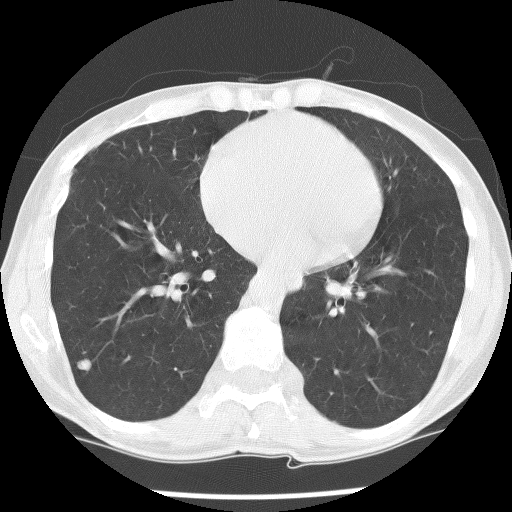
Chest CT, axial plane, 140 kVp, kernel BONE. Slice 56/135 from the bottom of the scan; thickness 2.50 mm; image width 285 mm.
Pulmonary nodule at left=75, top=358, right=91, bottom=372 (box = the union of the readers' outlines on this slice), outlined by three of the four readers; the three outlines give a longest diameter on this slice between 8.1 and 10.4 mm. Ratings across the readers, for the whole nodule: texture from 3/5 (part-solid) to 5/5 (solid) across the three readers; margin from 3/5 to 5/5 (circumscribed) across the three readers; sphericity from 3/5 (ovoid) to 4/5 across the three readers; calcification absent from all three readers; internal structure soft tissue from all three readers; subtlety 4–5/5 (the readers disagree); malignancy likelihood rated between 3 and 5 out of 5 by the three readers. Scale key (1–5): texture non-solid→solid, margin indistinct→circumscribed, sphericity linear→round, subtlety extremely subtle→obvious, malignancy likelihood highly unlikely→highly suspicious of cancer. Box edges are in pixels from the top-left corner of the image.